Axial slice 73 of 206 of a chest CT (slice 1 is the lowest), reconstructed with the STANDARD kernel at 120 kVp; 1.25 mm slice thickness and 460 mm image width.
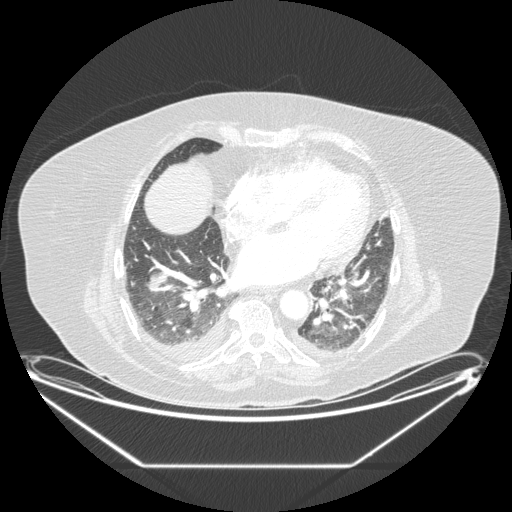
Pulmonary nodule outlined by all four readers; box left=146, top=271, right=168, bottom=290 (the union of the readers' outlines on this slice); the four outlines give a longest diameter on this slice between 18.2 and 20.9 mm. Ratings across the readers, for the whole nodule: texture from 4/5 to 5/5 (solid) across the four readers; margin 4/5, all four readers agreeing; sphericity from 3/5 (ovoid) to 5/5 (round) across the four readers; calcification absent, all four readers agreeing; internal structure soft tissue, all four readers agreeing; subtlety rated between 4 and 5 out of 5 by the four readers; malignancy likelihood rated between 3 and 5 out of 5 by the four readers. Scale key (1–5): texture non-solid→solid, margin indistinct→circumscribed, sphericity linear→round, subtlety extremely subtle→obvious, malignancy likelihood highly unlikely→highly suspicious of cancer. Box edges are in pixels from the top-left corner of the image.